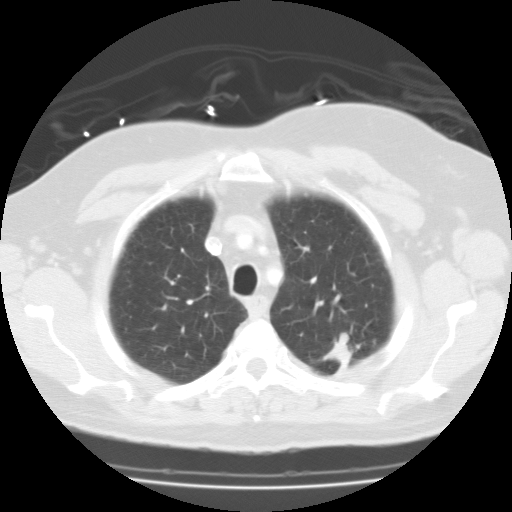
Axial chest CT slice 90 of 115 (counted from the lowest slice); tube voltage 135 kVp, convolution kernel FC01; slices 3.00 mm thick, image width 373 mm.
Pulmonary nodule, outlined by one of the four readers. Box on this slice left=322, top=333, right=352, bottom=373, that reader's outline on this slice; longest diameter on this slice 30.2 mm. That reader's ratings, for the whole nodule: texture 5/5 (solid); margin 3/5; sphericity 2/5; calcification absent; internal structure fluid; subtlety 5/5; malignancy likelihood 3/5. Scale key (1–5): texture non-solid→solid, margin indistinct→circumscribed, sphericity linear→round, subtlety extremely subtle→obvious, malignancy likelihood highly unlikely→highly suspicious of cancer. Box edges are in pixels from the top-left corner of the image.